Axial chest CT slice 157 of 231 (counted from the lowest slice); tube voltage 120 kVp, convolution kernel D; slices 1.00 mm thick, image width 341 mm.
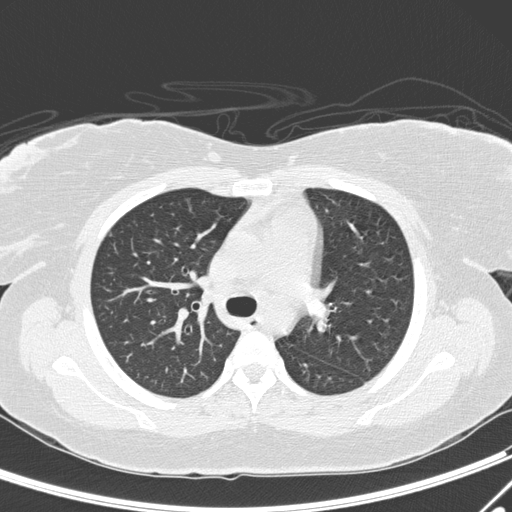
Pulmonary nodule at left=110, top=232, right=113, bottom=236 (box = that reader's outline on this slice), outlined by one of the four readers; longest diameter on this slice 3.3 mm. That reader's ratings, for the whole nodule: texture 5/5 (solid); margin 5/5 (circumscribed); sphericity 4/5; calcification absent; internal structure soft tissue; subtlety 3/5; malignancy likelihood 1/5. Scale key (1–5): texture non-solid→solid, margin indistinct→circumscribed, sphericity linear→round, subtlety extremely subtle→obvious, malignancy likelihood highly unlikely→highly suspicious of cancer. Box edges are in pixels from the top-left corner of the image.